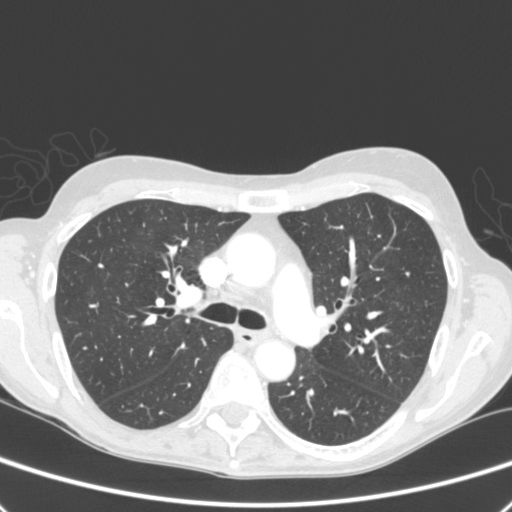
Slice 240/392 of a chest CT, counting up from the lowest; image width 327 mm, slice thickness 1.50 mm. None of the four readers outlined a nodule of 3 mm or more on this slice.
Tube voltage 120 kVp; convolution kernel C.